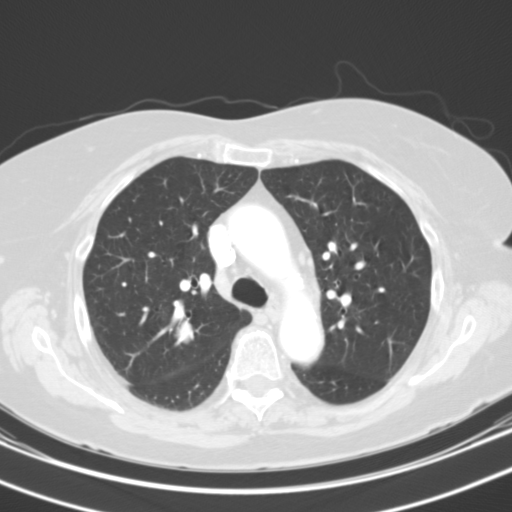
Axial slice 74 of 109 of a chest CT (slice 1 is the lowest), reconstructed with the B31s kernel at 130 kVp; 3.00 mm slice thickness and 322 mm image width.
Pulmonary nodule at left=170, top=301, right=195, bottom=344 (box = the union of the readers' outlines on this slice), outlined by all four readers; longest diameter on this slice 14.4–27.1 mm across the four outlines. Ratings across the readers, for the whole nodule: texture 5/5 (solid) from all four readers; margin from 4/5 to 5/5 (circumscribed) across the four readers; sphericity from 4/5 to 5/5 (round) across the four readers; calcification absent from all four readers; internal structure soft tissue from all four readers; subtlety 5/5, all four readers agreeing; malignancy likelihood 3–5/5 (the readers disagree). Scale key (1–5): texture non-solid→solid, margin indistinct→circumscribed, sphericity linear→round, subtlety extremely subtle→obvious, malignancy likelihood highly unlikely→highly suspicious of cancer. Box edges are in pixels from the top-left corner of the image.